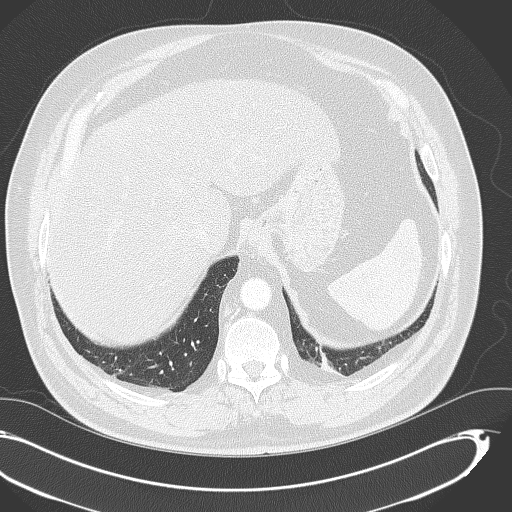
Axial chest CT slice 102 of 333 (counted from the lowest slice); tube voltage 120 kVp, convolution kernel B70f; slices 2.00 mm thick, image width 397 mm.
Pulmonary nodule, outlined by all four readers, three of them on this slice. Box on this slice left=158, top=351, right=163, bottom=356, the union of the readers' outlines on this slice; longest diameter on this slice 3.6 mm on average over the three outlines (2.8–4.5 mm). Ratings, by the readers' most common answer with dissent counted, for the whole nodule: texture 5/5 (solid), all four readers agreeing; margin 5/5 (circumscribed), all four readers agreeing; sphericity split among the readers: 3/5 (ovoid) (two), 4/5 (two); calcification solid calcification by three of four readers, central calcification (one); internal structure soft tissue, all four readers agreeing; subtlety 5/5 by three of four readers; the rest gave 3/5 (one); malignancy likelihood 1/5, all four readers agreeing. Scale key (1–5): texture non-solid→solid, margin indistinct→circumscribed, sphericity linear→round, subtlety extremely subtle→obvious, malignancy likelihood highly unlikely→highly suspicious of cancer. Box edges are in pixels from the top-left corner of the image.